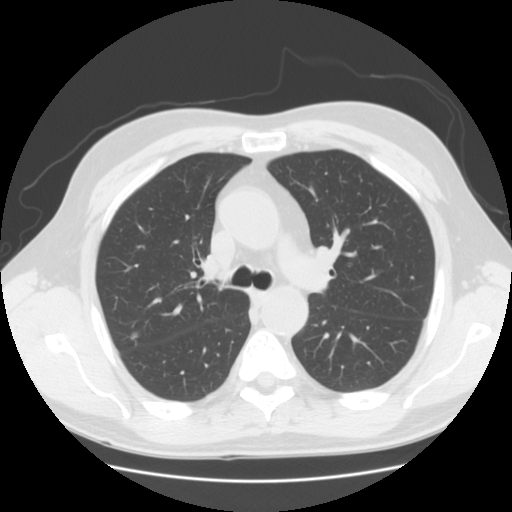
One axial slice (88 of 133, counting up from the lowest) of a chest CT acquired at 120 kVp with the STANDARD kernel; the image is 360 mm wide and the slice is 2.50 mm thick.
Pulmonary nodule, outlined by all four readers. Box on this slice left=130, top=332, right=140, bottom=341, the union of the readers' outlines on this slice; the four outlines give a longest diameter on this slice between 4.4 and 8.0 mm. The readers' ratings, as ranges where they differ, for the whole nodule: texture 5/5 (solid) from all four readers; margin from 4/5 to 5/5 (circumscribed) across the four readers; sphericity from 3/5 (ovoid) to 5/5 (round) across the four readers; calcification absent from all four readers; internal structure soft tissue from all four readers; subtlety from 4/5 to 5/5 across the four readers; malignancy likelihood rated between 2 and 4 out of 5 by the four readers. Scale key (1–5): texture non-solid→solid, margin indistinct→circumscribed, sphericity linear→round, subtlety extremely subtle→obvious, malignancy likelihood highly unlikely→highly suspicious of cancer. Box edges are in pixels from the top-left corner of the image.